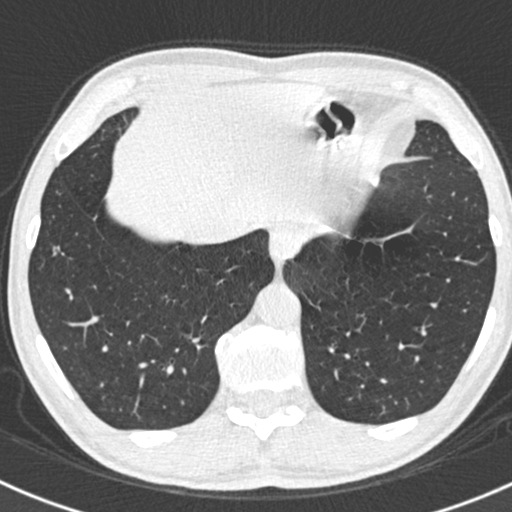
Chest CT, axial plane, 120 kVp, kernel B30f. Slice 180/538 from the bottom of the scan; thickness 0.75 mm; image width 310 mm.
Pulmonary nodule, outlined by two of the four readers. Box on this slice left=53, top=246, right=60, bottom=256, the union of the readers' outlines on this slice; the two outlines give a longest diameter on this slice between 5.7 and 7.4 mm. The readers' ratings, as ranges where they differ, for the whole nodule: texture 5/5 (solid), both readers agreeing; margin from 4/5 to 5/5 (circumscribed) across the two readers; sphericity from 2/5 to 3/5 (ovoid) across the two readers; calcification absent from both readers; internal structure soft tissue from both readers; subtlety rated between 3 and 4 out of 5 by the two readers; malignancy likelihood 2/5, both readers agreeing. Scale key (1–5): texture non-solid→solid, margin indistinct→circumscribed, sphericity linear→round, subtlety extremely subtle→obvious, malignancy likelihood highly unlikely→highly suspicious of cancer. Box edges are in pixels from the top-left corner of the image.